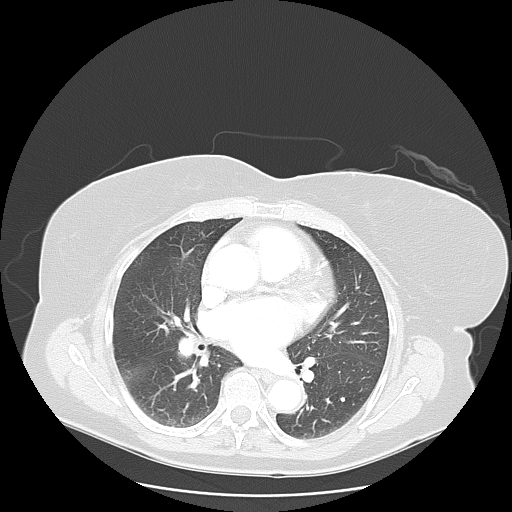
Axial slice 61 of 119 of a chest CT (slice 1 is the lowest), reconstructed with the LUNG kernel at 120 kVp; 2.50 mm slice thickness and 400 mm image width.
The readers outlined no nodule of 3 mm or more on this slice.